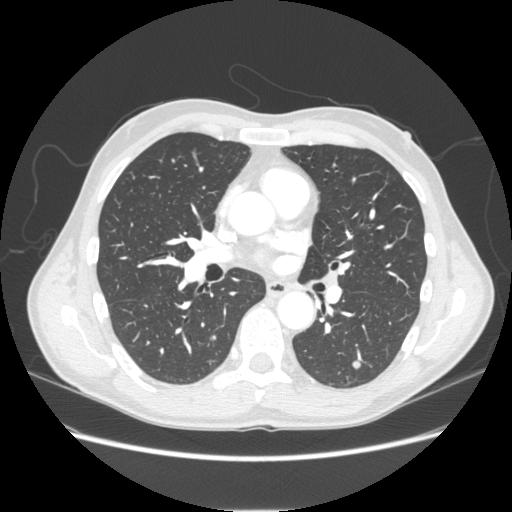
This is axial slice 129 of 253 (slice 1 is the lowest) of a chest CT; the image is 380 mm wide and the slice is 1.25 mm thick. Two pulmonary nodules on this slice, listed from the image's left to its right. (1) Pulmonary nodule, outlined by all four readers, three of them on this slice. Box on this slice left=208, top=335, right=216, bottom=341, the union of the readers' outlines on this slice; longest diameter on this slice 4.3–5.7 mm across the three outlines. Ratings across the readers, for the whole nodule: texture 5/5 (solid) from all four readers; margin from 1/5 (indistinct) to 5/5 (circumscribed) across the four readers; sphericity from 4/5 to 5/5 (round) across the four readers; calcification absent from all four readers; internal structure soft tissue from all four readers; subtlety from 3/5 to 5/5 across the four readers; malignancy likelihood 2–4/5 (the readers disagree). (2) Pulmonary nodule outlined by all four readers; box left=352, top=360, right=361, bottom=369 (the union of the readers' outlines on this slice); the four outlines give a longest diameter on this slice between 7.0 and 8.0 mm. The readers' ratings, as ranges where they differ, for the whole nodule: texture 5/5 (solid) from all four readers; margin from 4/5 to 5/5 (circumscribed) across the four readers; sphericity from 4/5 to 5/5 (round) across the four readers; calcification absent from all four readers; internal structure soft tissue, all four readers agreeing; subtlety 3–5/5 (the readers disagree); malignancy likelihood 2–4/5 (the readers disagree). Scale key (1–5): texture non-solid→solid, margin indistinct→circumscribed, sphericity linear→round, subtlety extremely subtle→obvious, malignancy likelihood highly unlikely→highly suspicious of cancer. Box edges are in pixels from the top-left corner of the image.
Tube voltage 120 kVp; convolution kernel STANDARD.